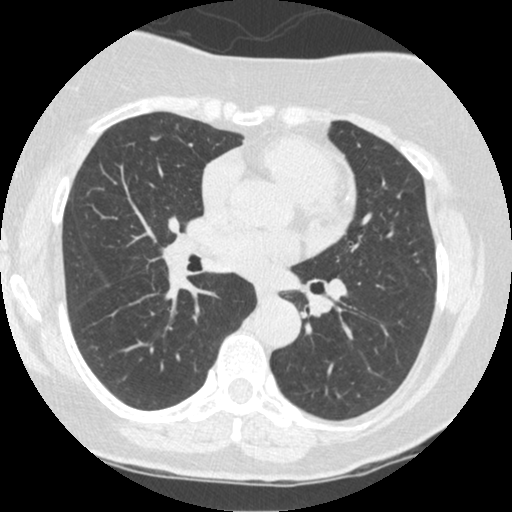
Chest CT, axial plane, 120 kVp, kernel STANDARD. Slice 241/463 from the bottom of the scan; thickness 1.25 mm; image width 300 mm.
Pulmonary nodule, outlined by two of the four readers. Box on this slice left=149, top=135, right=160, bottom=141, the union of the readers' outlines on this slice; longest diameter on this slice 6.5 mm on average over the two outlines (6.0–7.1 mm). Ratings, by the readers' most common answer with dissent counted, for the whole nodule: texture 5/5 (solid) from both readers; margin 4/5 from both readers; sphericity split among the readers: 2/5 (one), 3/5 (ovoid) (one); calcification absent from both readers; internal structure soft tissue from both readers; subtlety split among the readers: 2/5 (one), 4/5 (one); malignancy likelihood split among the readers: 2/5 (one), 3/5 (one). Scale key (1–5): texture non-solid→solid, margin indistinct→circumscribed, sphericity linear→round, subtlety extremely subtle→obvious, malignancy likelihood highly unlikely→highly suspicious of cancer. Box edges are in pixels from the top-left corner of the image.